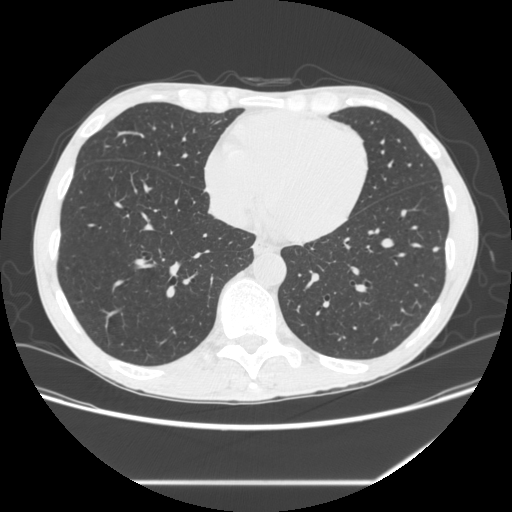
Axial chest CT slice 106 of 301 (counted from the lowest slice); tube voltage 120 kVp, convolution kernel STANDARD; slices 1.25 mm thick, image width 385 mm.
Pulmonary nodule outlined by all four readers; box left=432, top=246, right=440, bottom=252 (the union of the readers' outlines on this slice); median longest diameter on this slice 6.1 mm (readers' outlines 5.4–6.5 mm). Ratings, median across the readers with their spread, for the whole nodule: texture 5/5 (solid) at the median of four readers, spread 4/5 to 5/5 (solid); margin 4.5/5 at the median of four readers, spread 4/5 to 5/5 (circumscribed); median sphericity 3.5/5 (readers ranged 3/5 (ovoid) to 4/5); calcification absent, all four readers agreeing; internal structure soft tissue from all four readers; subtlety 4/5 at the median of four readers, spread 2–4; malignancy likelihood 2/5, all four readers agreeing. Scale key (1–5): texture non-solid→solid, margin indistinct→circumscribed, sphericity linear→round, subtlety extremely subtle→obvious, malignancy likelihood highly unlikely→highly suspicious of cancer. Box edges are in pixels from the top-left corner of the image.